One axial slice (49 of 193, counting up from the lowest) of a chest CT acquired at 120 kVp with the B30f kernel; the image is 360 mm wide and the slice is 2.00 mm thick.
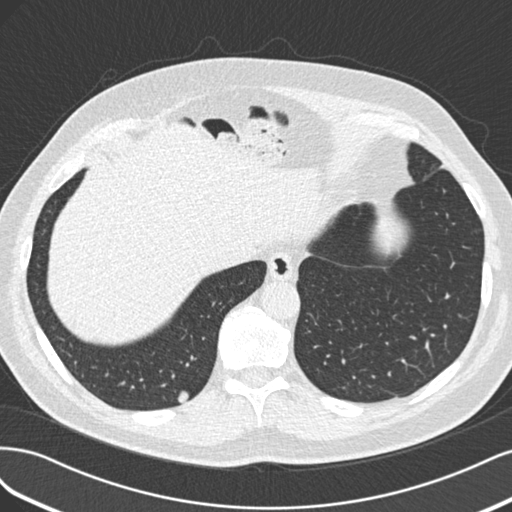
Pulmonary nodule outlined by three of the four readers; box left=178, top=391, right=189, bottom=404 (the union of the readers' outlines on this slice); the three outlines give a longest diameter on this slice between 8.9 and 10.1 mm. Ratings across the readers, for the whole nodule: texture from 4/5 to 5/5 (solid) across the three readers; margin from 3/5 to 5/5 (circumscribed) across the three readers; sphericity from 4/5 to 5/5 (round) across the three readers; calcification absent, all three readers agreeing; internal structure soft tissue from all three readers; subtlety 4–5/5 (the readers disagree); malignancy likelihood rated between 3 and 5 out of 5 by the three readers. Scale key (1–5): texture non-solid→solid, margin indistinct→circumscribed, sphericity linear→round, subtlety extremely subtle→obvious, malignancy likelihood highly unlikely→highly suspicious of cancer. Box edges are in pixels from the top-left corner of the image.